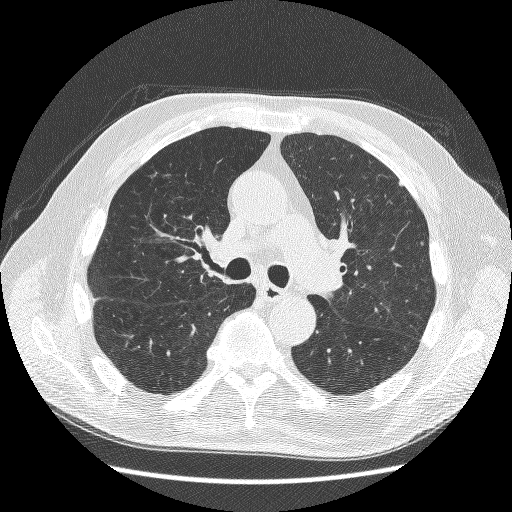
This is axial slice 153 of 241 (slice 1 is the lowest) of a chest CT; the image is 360 mm wide and the slice is 1.25 mm thick. Pulmonary nodule, outlined by one of the four readers. Box on this slice left=399, top=180, right=403, bottom=185, that reader's outline on this slice; longest diameter on this slice 4.1 mm. That reader's ratings, for the whole nodule: texture 5/5 (solid); margin 4/5; sphericity 5/5 (round); calcification absent; internal structure soft tissue; subtlety 2/5; malignancy likelihood 1/5. Scale key (1–5): texture non-solid→solid, margin indistinct→circumscribed, sphericity linear→round, subtlety extremely subtle→obvious, malignancy likelihood highly unlikely→highly suspicious of cancer. Box edges are in pixels from the top-left corner of the image.
Tube voltage 120 kVp; convolution kernel BONE.